Axial slice 204 of 368 of a chest CT (slice 1 is the lowest), reconstructed with the B70f kernel at 120 kVp; 2.00 mm slice thickness and 319 mm image width.
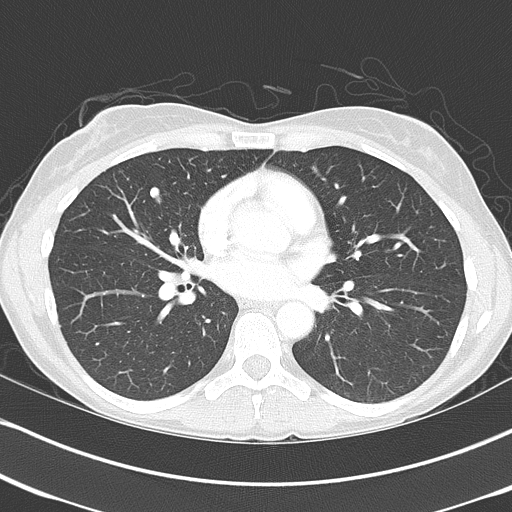
Pulmonary nodule at left=149, top=187, right=162, bottom=204 (box = the union of the readers' outlines on this slice), outlined by all four readers; the four outlines give a longest diameter on this slice between 10.6 and 11.7 mm. Ratings across the readers, for the whole nodule: texture from 4/5 to 5/5 (solid) across the four readers; margin from 3/5 to 5/5 (circumscribed) across the four readers; sphericity from 2/5 to 3/5 (ovoid) across the four readers; calcification: absent (two), non-central calcification (one), solid calcification (one); internal structure soft tissue from all four readers; subtlety 5/5, all four readers agreeing; malignancy likelihood 2–4/5 (the readers disagree). Scale key (1–5): texture non-solid→solid, margin indistinct→circumscribed, sphericity linear→round, subtlety extremely subtle→obvious, malignancy likelihood highly unlikely→highly suspicious of cancer. Box edges are in pixels from the top-left corner of the image.